Axial chest CT slice 191 of 315 (counted from the lowest slice); tube voltage 120 kVp, convolution kernel B; slices 2.00 mm thick, image width 425 mm.
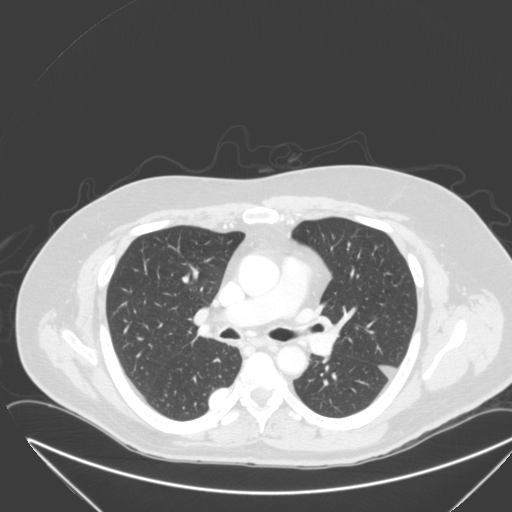
Pulmonary nodule outlined by one of the four readers; box left=209, top=389, right=228, bottom=408 (that reader's outline on this slice); longest diameter on this slice 21.7 mm. That reader's ratings, for the whole nodule: texture 5/5 (solid); margin 4/5; sphericity 2/5; calcification absent; internal structure soft tissue; subtlety 5/5; malignancy likelihood 4/5. Scale key (1–5): texture non-solid→solid, margin indistinct→circumscribed, sphericity linear→round, subtlety extremely subtle→obvious, malignancy likelihood highly unlikely→highly suspicious of cancer. Box edges are in pixels from the top-left corner of the image.